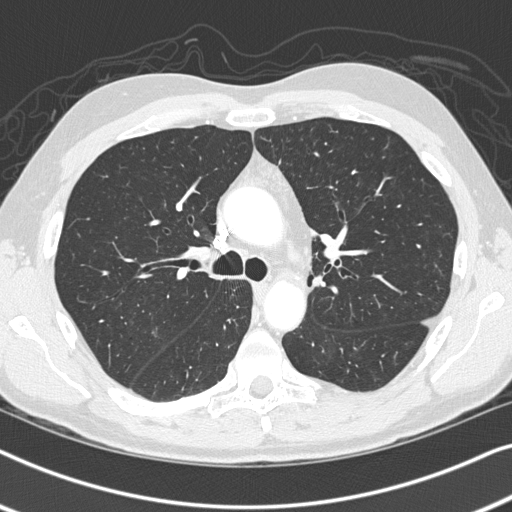
Axial slice 219 of 326 of a chest CT (slice 1 is the lowest), reconstructed with the B45f kernel at 120 kVp; 1.00 mm slice thickness and 330 mm image width.
Pulmonary nodule, outlined by two of the four readers. Box on this slice left=311, top=275, right=323, bottom=287, the union of the readers' outlines on this slice; median longest diameter on this slice 8.7 mm (readers' outlines 7.8–9.7 mm). Median ratings and the readers' spread, for the whole nodule: texture 5/5 (solid) from both readers; margin 5/5 (circumscribed) from both readers; median sphericity 4/5 (readers ranged 3/5 (ovoid) to 5/5 (round)); calcification absent from both readers; internal structure soft tissue, both readers agreeing; median subtlety 3.5/5 (readers ranged 3–4); median malignancy likelihood 2.5/5 (readers ranged 2–3). Scale key (1–5): texture non-solid→solid, margin indistinct→circumscribed, sphericity linear→round, subtlety extremely subtle→obvious, malignancy likelihood highly unlikely→highly suspicious of cancer. Box edges are in pixels from the top-left corner of the image.